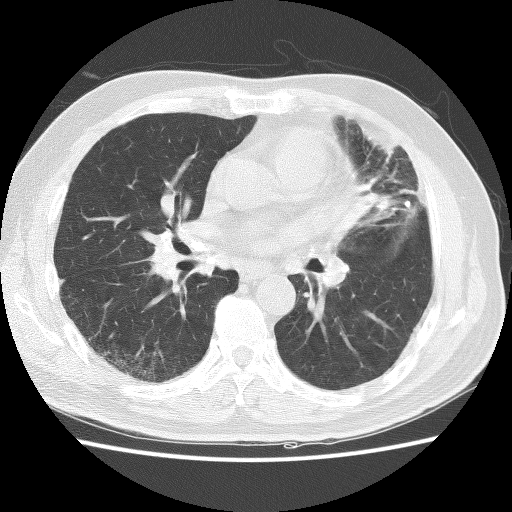
Slice 70/129 of a chest CT, counting up from the lowest; image width 330 mm, slice thickness 2.50 mm. Pulmonary nodule at left=404, top=201, right=411, bottom=208 (box = the union of the readers' outlines on this slice), outlined by three of the four readers; median longest diameter on this slice 4.1 mm (readers' outlines 4.1–4.6 mm). Ratings, median across the readers with their spread, for the whole nodule: texture 5/5 (solid) from all three readers; median margin 5/5 (circumscribed) (readers ranged 4/5 to 5/5 (circumscribed)); sphericity 5/5 (round) at the median of three readers, spread 4/5 to 5/5 (round); calcification: absent (two), solid calcification (one); internal structure soft tissue from all three readers; subtlety 3/5, all three readers agreeing; malignancy likelihood 2/5 at the median of three readers, spread 1–3. Scale key (1–5): texture non-solid→solid, margin indistinct→circumscribed, sphericity linear→round, subtlety extremely subtle→obvious, malignancy likelihood highly unlikely→highly suspicious of cancer. Box edges are in pixels from the top-left corner of the image.
Scan settings: 140 kVp, BONE reconstruction kernel.